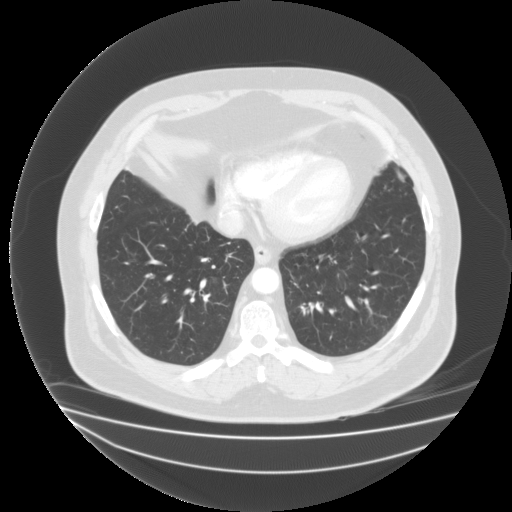
Axial chest CT slice 68 of 183 (counted from the lowest slice); tube voltage 135 kVp, convolution kernel FC03; slices 2.00 mm thick, image width 484 mm.
Pulmonary nodule, outlined by two of the four readers. Box on this slice left=209, top=276, right=218, bottom=284, the union of the readers' outlines on this slice; longest diameter on this slice 10.1 mm on average over the two outlines (9.4–10.8 mm). Ratings, by the readers' most common answer with dissent counted, for the whole nodule: texture split among the readers: 1/5 (non-solid) (one), 2/5 (one); margin 2/5, both readers agreeing; sphericity split among the readers: 3/5 (ovoid) (one), 4/5 (one); calcification absent from both readers; internal structure split among the readers: soft tissue (one), fluid (one); subtlety split among the readers: 2/5 (one), 4/5 (one); malignancy likelihood 3/5 from both readers. Scale key (1–5): texture non-solid→solid, margin indistinct→circumscribed, sphericity linear→round, subtlety extremely subtle→obvious, malignancy likelihood highly unlikely→highly suspicious of cancer. Box edges are in pixels from the top-left corner of the image.